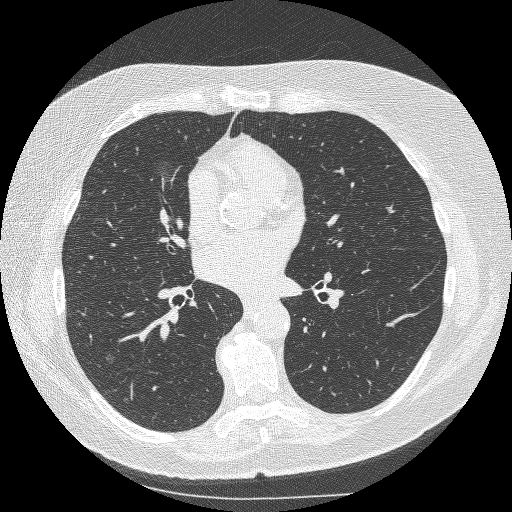
Slice 145/253 of a chest CT, counting up from the lowest; image width 320 mm, slice thickness 1.25 mm. Two pulmonary nodules on this slice, listed from the image's left to its right. (1) Pulmonary nodule outlined by three of the four readers; box left=103, top=352, right=116, bottom=363 (the union of the readers' outlines on this slice); median longest diameter on this slice 8.0 mm (readers' outlines 7.6–8.0 mm). Median ratings and the readers' spread, for the whole nodule: texture 1/5 (non-solid), all three readers agreeing; median margin 2/5 (readers ranged 1/5 (indistinct) to 2/5); sphericity 3/5 (ovoid) at the median of three readers, spread 3/5 (ovoid) to 5/5 (round); calcification absent, all three readers agreeing; internal structure soft tissue from all three readers; median subtlety 1/5 (readers ranged 1–3); median malignancy likelihood 3/5 (readers ranged 3–4). (2) Pulmonary nodule outlined by two of the four readers; box left=154, top=158, right=175, bottom=180 (the union of the readers' outlines on this slice); median longest diameter on this slice 14.5 mm (readers' outlines 13.7–15.3 mm). Ratings, median across the readers with their spread, for the whole nodule: texture 1/5 (non-solid) from both readers; margin 1/5 (indistinct), both readers agreeing; median sphericity 3.5/5 (readers ranged 3/5 (ovoid) to 4/5); calcification absent, both readers agreeing; internal structure soft tissue, both readers agreeing; subtlety 2/5 at the median of two readers, spread 1–3; malignancy likelihood 3.5/5 at the median of two readers, spread 3–4. Scale key (1–5): texture non-solid→solid, margin indistinct→circumscribed, sphericity linear→round, subtlety extremely subtle→obvious, malignancy likelihood highly unlikely→highly suspicious of cancer. Box edges are in pixels from the top-left corner of the image.
Tube voltage 120 kVp; convolution kernel BONE.